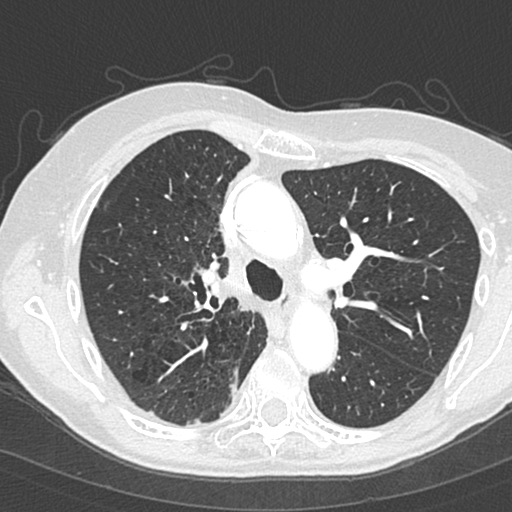
Axial chest CT slice 218 of 301 (counted from the lowest slice); 1.00 mm thick, image width 280 mm. This slice carries no reader outline of a nodule 3 mm or larger.
Scan settings: 120 kVp, B45f reconstruction kernel.